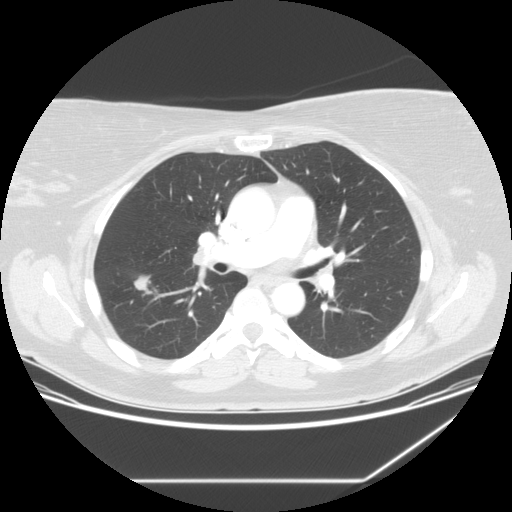
Slice 78/133 of a chest CT, counting up from the lowest; image width 400 mm, slice thickness 2.50 mm. Pulmonary nodule, outlined by all four readers. Box on this slice left=133, top=274, right=153, bottom=294, the union of the readers' outlines on this slice; median longest diameter on this slice 15.1 mm (readers' outlines 14.5–17.7 mm). Median ratings and the readers' spread, for the whole nodule: texture 5/5 (solid) from all four readers; margin 4/5 at the median of four readers, spread 4/5 to 5/5 (circumscribed); median sphericity 3/5 (ovoid) (readers ranged 3/5 (ovoid) to 5/5 (round)); calcification absent from all four readers; internal structure soft tissue from all four readers; subtlety 5/5 at the median of four readers, spread 4–5; median malignancy likelihood 4.5/5 (readers ranged 3–5). Scale key (1–5): texture non-solid→solid, margin indistinct→circumscribed, sphericity linear→round, subtlety extremely subtle→obvious, malignancy likelihood highly unlikely→highly suspicious of cancer. Box edges are in pixels from the top-left corner of the image.
Scan settings: 120 kVp, STANDARD reconstruction kernel.